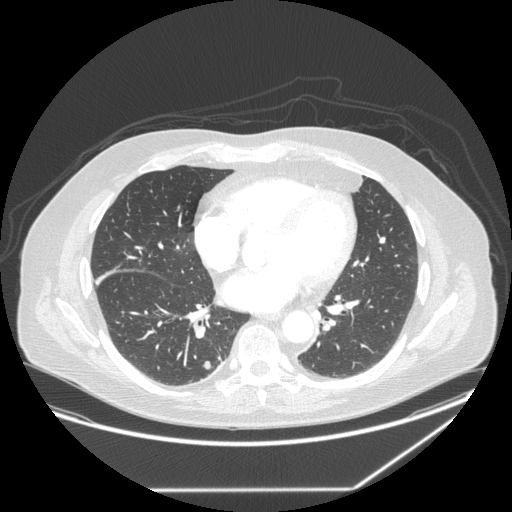
Axial slice 121 of 258 of a chest CT (slice 1 is the lowest), reconstructed with the STANDARD kernel at 120 kVp; 1.25 mm slice thickness and 440 mm image width.
Pulmonary nodule, outlined by all four readers. Box on this slice left=202, top=360, right=211, bottom=370, the union of the readers' outlines on this slice; longest diameter on this slice 8.2 mm on average over the four outlines (6.3–9.3 mm). Ratings, by the readers' most common answer with dissent counted, for the whole nodule: texture 5/5 (solid), all four readers agreeing; margin split among the readers: 4/5 (two), 5/5 (circumscribed) (two); sphericity split among the readers: 4/5 (two), 5/5 (round) (two); calcification absent, all four readers agreeing; internal structure soft tissue from all four readers; subtlety 4/5 by two of four readers; the rest gave 3/5 (one), 5/5 (one); malignancy likelihood 3/5 by two of four readers; the rest gave 2/5 (one), 4/5 (one). Scale key (1–5): texture non-solid→solid, margin indistinct→circumscribed, sphericity linear→round, subtlety extremely subtle→obvious, malignancy likelihood highly unlikely→highly suspicious of cancer. Box edges are in pixels from the top-left corner of the image.